Axial chest CT slice 385 of 588 (counted from the lowest slice); tube voltage 120 kVp, convolution kernel B50f; slices 0.60 mm thick, image width 263 mm.
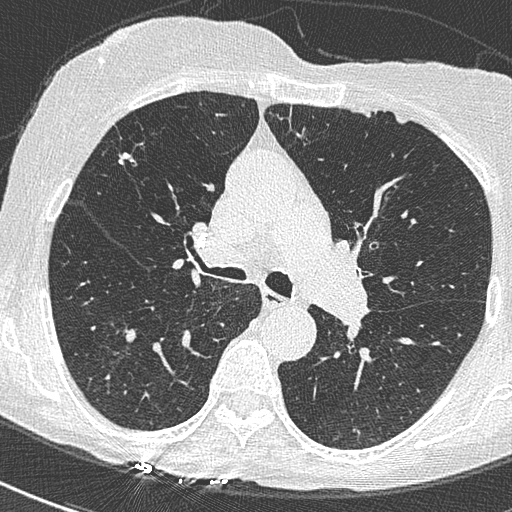
This slice carries no reader outline of a nodule 3 mm or larger.